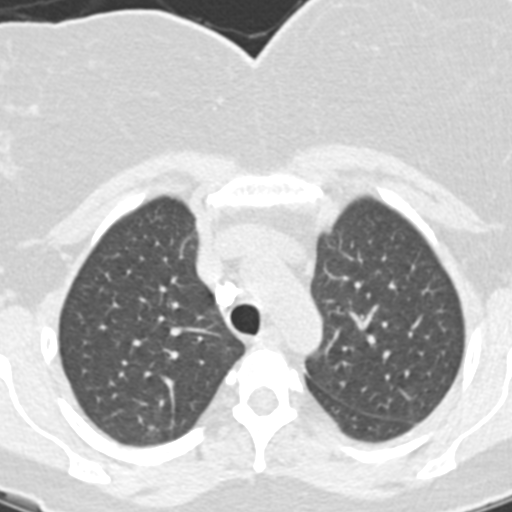
Chest CT, axial plane, 130 kVp, kernel B20s. Slice 143/331 from the bottom of the scan; thickness 1.25 mm; image width 254 mm.
Pulmonary nodule outlined by all four readers, two of them on this slice; box left=148, top=425, right=155, bottom=431 (the union of the readers' outlines on this slice); longest diameter on this slice 3.3–3.6 mm across the two outlines. Ratings across the readers, for the whole nodule: texture 5/5 (solid) from all four readers; margin 5/5 (circumscribed) from all four readers; sphericity from 4/5 to 5/5 (round) across the four readers; calcification: solid calcification (three), central calcification (one); internal structure soft tissue from all four readers; subtlety rated between 4 and 5 out of 5 by the four readers; malignancy likelihood 1/5, all four readers agreeing. Scale key (1–5): texture non-solid→solid, margin indistinct→circumscribed, sphericity linear→round, subtlety extremely subtle→obvious, malignancy likelihood highly unlikely→highly suspicious of cancer. Box edges are in pixels from the top-left corner of the image.